One axial slice (231 of 493, counting up from the lowest) of a chest CT acquired at 120 kVp with the B30f kernel; the image is 390 mm wide and the slice is 0.75 mm thick.
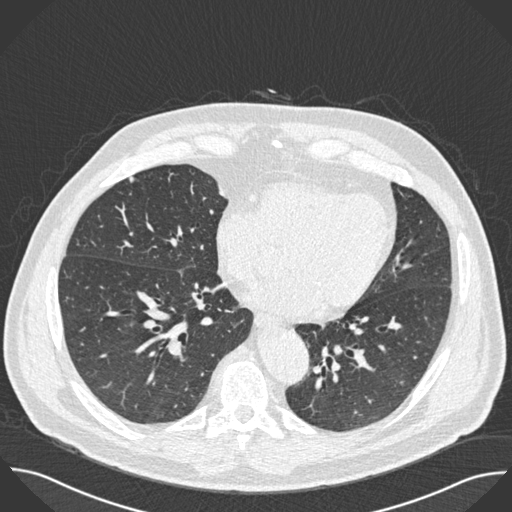
Pulmonary nodule outlined by three of the four readers; box left=129, top=176, right=135, bottom=183 (the union of the readers' outlines on this slice); median longest diameter on this slice 5.5 mm (readers' outlines 5.1–5.8 mm). Ratings, median across the readers with their spread, for the whole nodule: texture 5/5 (solid), all three readers agreeing; margin 4/5 at the median of three readers, spread 1/5 (indistinct) to 5/5 (circumscribed); median sphericity 4/5 (readers ranged 3/5 (ovoid) to 4/5); calcification absent, all three readers agreeing; internal structure soft tissue, all three readers agreeing; subtlety 5/5 at the median of three readers, spread 3–5; malignancy likelihood 3/5, all three readers agreeing. Scale key (1–5): texture non-solid→solid, margin indistinct→circumscribed, sphericity linear→round, subtlety extremely subtle→obvious, malignancy likelihood highly unlikely→highly suspicious of cancer. Box edges are in pixels from the top-left corner of the image.